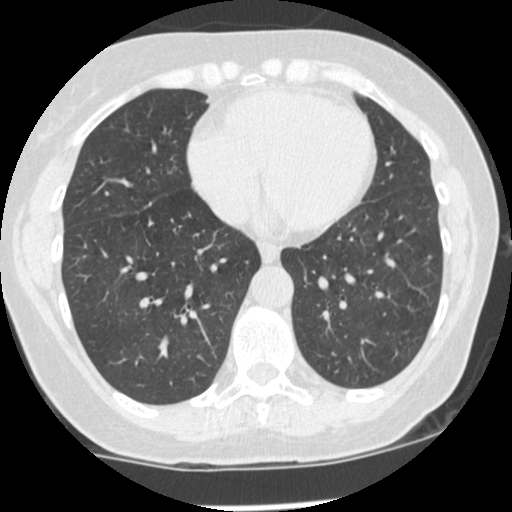
One axial slice (154 of 465, counting up from the lowest) of a chest CT acquired at 120 kVp with the STANDARD kernel; the image is 300 mm wide and the slice is 1.25 mm thick.
Pulmonary nodule, outlined by one of the four readers. Box on this slice left=427, top=255, right=432, bottom=259, that reader's outline on this slice; longest diameter on this slice 3.8 mm. That reader's ratings, for the whole nodule: texture 5/5 (solid); margin 5/5 (circumscribed); sphericity 5/5 (round); calcification absent; internal structure soft tissue; subtlety 5/5; malignancy likelihood 3/5. Scale key (1–5): texture non-solid→solid, margin indistinct→circumscribed, sphericity linear→round, subtlety extremely subtle→obvious, malignancy likelihood highly unlikely→highly suspicious of cancer. Box edges are in pixels from the top-left corner of the image.